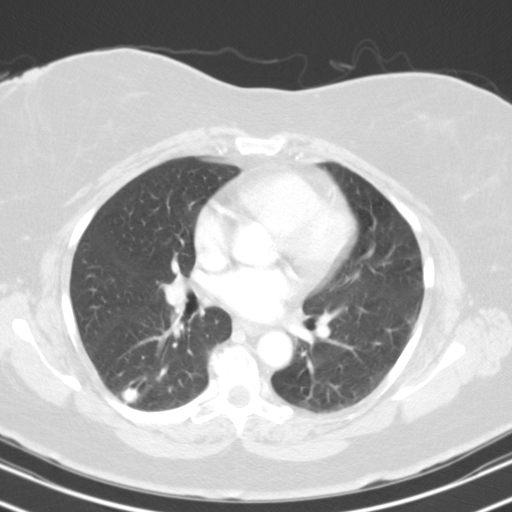
Slice 77/124 of a chest CT, counting up from the lowest; image width 336 mm, slice thickness 3.00 mm. Pulmonary nodule, outlined by all four readers. Box on this slice left=121, top=386, right=140, bottom=405, the union of the readers' outlines on this slice; longest diameter on this slice 9.5–14.0 mm across the four outlines. Ratings across the readers, for the whole nodule: texture from 4/5 to 5/5 (solid) across the four readers; margin from 3/5 to 5/5 (circumscribed) across the four readers; sphericity from 4/5 to 5/5 (round) across the four readers; calcification split among the readers: solid calcification (two), absent (two); internal structure soft tissue from all four readers; subtlety from 4/5 to 5/5 across the four readers; malignancy likelihood rated between 1 and 3 out of 5 by the four readers. Scale key (1–5): texture non-solid→solid, margin indistinct→circumscribed, sphericity linear→round, subtlety extremely subtle→obvious, malignancy likelihood highly unlikely→highly suspicious of cancer. Box edges are in pixels from the top-left corner of the image.
Acquired at 130 kVp and reconstructed with the B31s kernel.